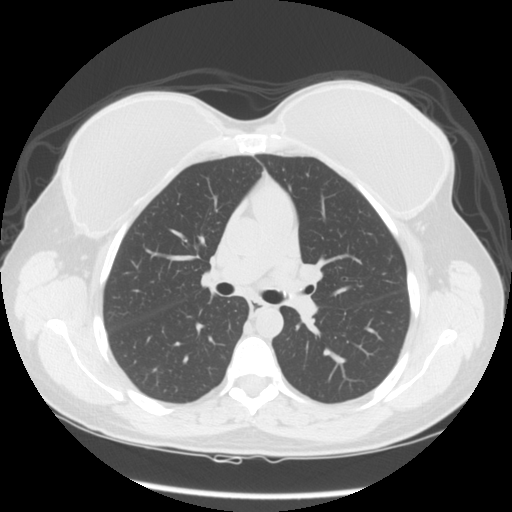
Axial chest CT slice 90 of 133 (counted from the lowest slice); 2.50 mm thick, image width 360 mm. The readers outlined no nodule of 3 mm or more on this slice.
Tube voltage 120 kVp; convolution kernel STANDARD.